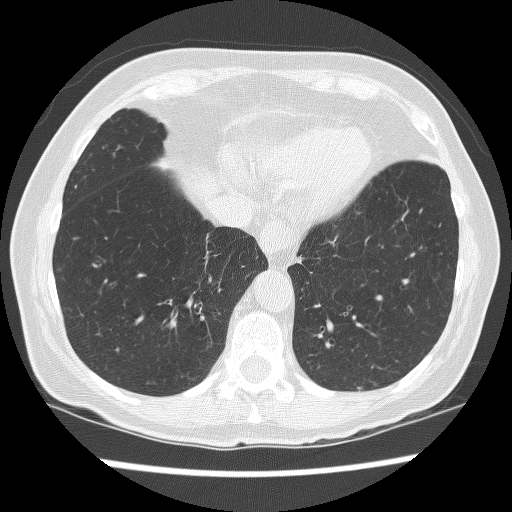
Axial chest CT slice 74 of 241 (counted from the lowest slice); tube voltage 120 kVp, convolution kernel BONE; slices 1.25 mm thick, image width 312 mm.
Pulmonary nodule, outlined by one of the four readers. Box on this slice left=57, top=268, right=62, bottom=271, that reader's outline on this slice; longest diameter on this slice 3.6 mm. That reader's ratings, for the whole nodule: texture 1/5 (non-solid); margin 1/5 (indistinct); sphericity 4/5; calcification absent; internal structure soft tissue; subtlety 3/5; malignancy likelihood 4/5. Scale key (1–5): texture non-solid→solid, margin indistinct→circumscribed, sphericity linear→round, subtlety extremely subtle→obvious, malignancy likelihood highly unlikely→highly suspicious of cancer. Box edges are in pixels from the top-left corner of the image.